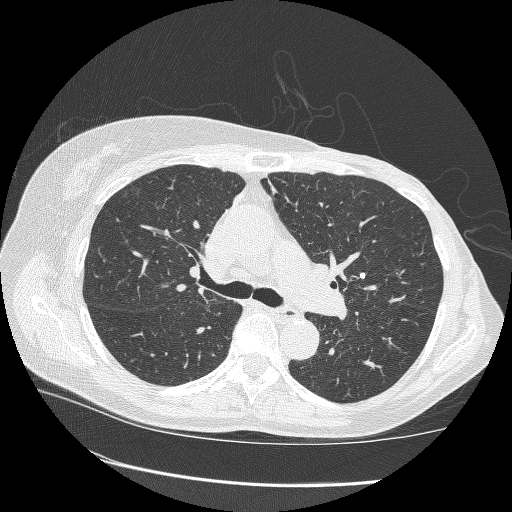
Axial slice 184 of 265 of a chest CT (slice 1 is the lowest), reconstructed with the BONE kernel at 120 kVp; 1.25 mm slice thickness and 340 mm image width.
Pulmonary nodule at left=359, top=272, right=366, bottom=279 (box = that reader's outline on this slice), outlined by one of the four readers; longest diameter on this slice 5.1 mm. Ratings by that reader, for the whole nodule: texture 5/5 (solid); margin 5/5 (circumscribed); sphericity 5/5 (round); calcification solid calcification; internal structure soft tissue; subtlety 1/5; malignancy likelihood 1/5. Scale key (1–5): texture non-solid→solid, margin indistinct→circumscribed, sphericity linear→round, subtlety extremely subtle→obvious, malignancy likelihood highly unlikely→highly suspicious of cancer. Box edges are in pixels from the top-left corner of the image.